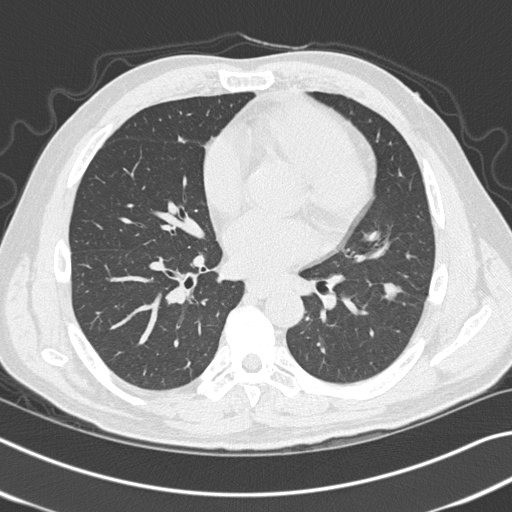
Chest CT, axial plane, 120 kVp, kernel B45f. Slice 173/327 from the bottom of the scan; thickness 1.00 mm; image width 340 mm.
Pulmonary nodule outlined by all four readers; box left=381, top=282, right=403, bottom=304 (the union of the readers' outlines on this slice); median longest diameter on this slice 14.2 mm (readers' outlines 11.6–16.8 mm). Ratings, median across the readers with their spread, for the whole nodule: texture 5/5 (solid), all four readers agreeing; median margin 5/5 (circumscribed) (readers ranged 4/5 to 5/5 (circumscribed)); median sphericity 4.5/5 (readers ranged 3/5 (ovoid) to 5/5 (round)); calcification absent, all four readers agreeing; internal structure soft tissue from all four readers; subtlety 5/5 at the median of four readers, spread 4–5; malignancy likelihood 4.5/5 at the median of four readers, spread 3–5. Scale key (1–5): texture non-solid→solid, margin indistinct→circumscribed, sphericity linear→round, subtlety extremely subtle→obvious, malignancy likelihood highly unlikely→highly suspicious of cancer. Box edges are in pixels from the top-left corner of the image.